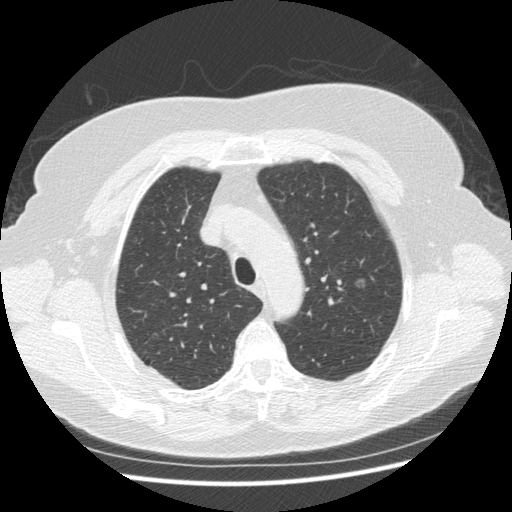
One axial slice (327 of 413, counting up from the lowest) of a chest CT acquired at 120 kVp with the STANDARD kernel; the image is 360 mm wide and the slice is 1.25 mm thick.
Pulmonary nodule at left=355, top=278, right=365, bottom=289 (box = the union of the readers' outlines on this slice), outlined by two of the four readers; longest diameter on this slice 7.9–8.2 mm across the two outlines. Ratings across the readers, for the whole nodule: texture 1/5 (non-solid) from both readers; margin from 1/5 (indistinct) to 3/5 across the two readers; sphericity from 4/5 to 5/5 (round) across the two readers; calcification absent from both readers; internal structure soft tissue, both readers agreeing; subtlety 1–4/5 (the readers disagree); malignancy likelihood from 3/5 to 4/5 across the two readers. Scale key (1–5): texture non-solid→solid, margin indistinct→circumscribed, sphericity linear→round, subtlety extremely subtle→obvious, malignancy likelihood highly unlikely→highly suspicious of cancer. Box edges are in pixels from the top-left corner of the image.